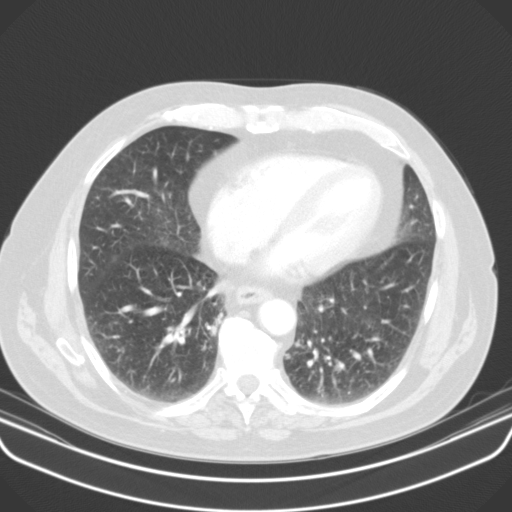
This is axial slice 48 of 107 (slice 1 is the lowest) of a chest CT; the image is 380 mm wide and the slice is 3.00 mm thick. Pulmonary nodule, outlined by one of the four readers. Box on this slice left=208, top=314, right=222, bottom=336, that reader's outline on this slice; longest diameter on this slice 18.3 mm. Ratings by that reader, for the whole nodule: texture 4/5; margin 4/5; sphericity 3/5 (ovoid); calcification absent; internal structure soft tissue; subtlety 4/5; malignancy likelihood 3/5. Scale key (1–5): texture non-solid→solid, margin indistinct→circumscribed, sphericity linear→round, subtlety extremely subtle→obvious, malignancy likelihood highly unlikely→highly suspicious of cancer. Box edges are in pixels from the top-left corner of the image.
Scan settings: 130 kVp, B31s reconstruction kernel.